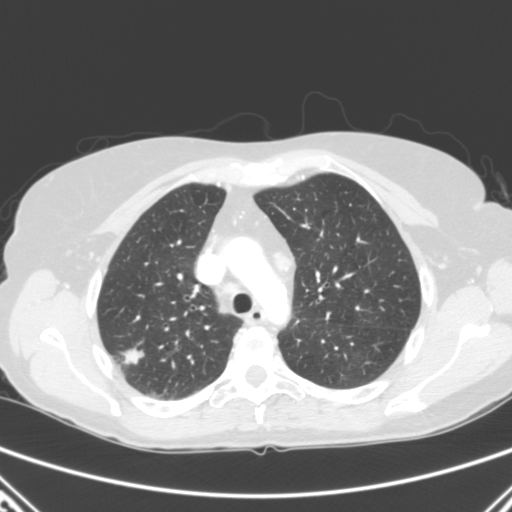
One axial slice (199 of 280, counting up from the lowest) of a chest CT acquired at 120 kVp with the B kernel; the image is 346 mm wide and the slice is 2.00 mm thick.
Pulmonary nodule, outlined three times (the source holds two more outlines, not used). Box on this slice left=113, top=346, right=145, bottom=368, the union of the readers' outlines on this slice; longest diameter on this slice 16.7–21.2 mm across the three outlines. The readers' ratings, as ranges where they differ, for the whole nodule: texture from 4/5 to 5/5 (solid) across the three readers; margin from 3/5 to 4/5 across the three readers; sphericity from 2/5 to 5/5 (round) across the three readers; calcification absent, all three readers agreeing; internal structure soft tissue from all three readers; subtlety 5/5, all three readers agreeing; malignancy likelihood from 4/5 to 5/5 across the three readers. Scale key (1–5): texture non-solid→solid, margin indistinct→circumscribed, sphericity linear→round, subtlety extremely subtle→obvious, malignancy likelihood highly unlikely→highly suspicious of cancer. Box edges are in pixels from the top-left corner of the image.